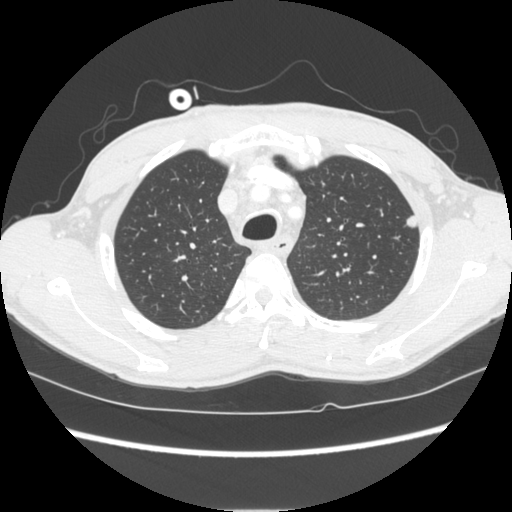
Chest CT, axial plane, 120 kVp, kernel STANDARD. Slice 206/261 from the bottom of the scan; thickness 1.25 mm; image width 350 mm.
Pulmonary nodule at left=406, top=215, right=418, bottom=229 (box = the union of the readers' outlines on this slice), outlined by all four readers; longest diameter on this slice 9.2 mm on average over the four outlines (8.6–9.9 mm). The readers' prevailing ratings and who disagreed, for the whole nodule: texture 5/5 (solid) from all four readers; margin 5/5 (circumscribed), all four readers agreeing; sphericity 4/5 by two of four readers; the rest gave 3/5 (ovoid) (one), 5/5 (round) (one); calcification absent, all four readers agreeing; internal structure soft tissue from all four readers; subtlety 5/5 by two of four readers; the rest gave 3/5 (one), 4/5 (one); malignancy likelihood split among the readers: 2/5 (one), 3/5 (one), 4/5 (one), 5/5 (one). Scale key (1–5): texture non-solid→solid, margin indistinct→circumscribed, sphericity linear→round, subtlety extremely subtle→obvious, malignancy likelihood highly unlikely→highly suspicious of cancer. Box edges are in pixels from the top-left corner of the image.